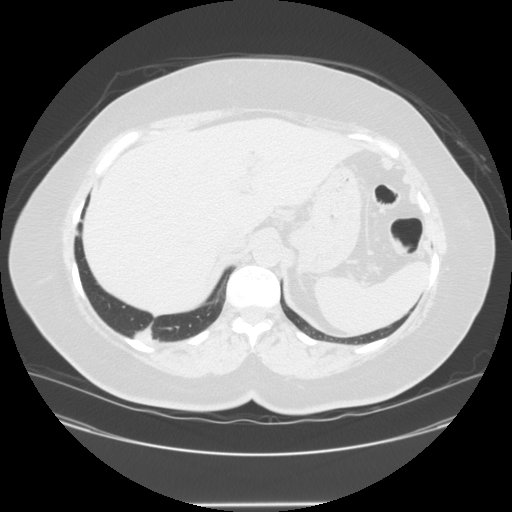
Slice 42/150 of a chest CT, counting up from the lowest; image width 420 mm, slice thickness 2.50 mm. Pulmonary nodule outlined by three of the four readers, two of them on this slice; box left=133, top=326, right=150, bottom=339 (the union of the readers' outlines on this slice); longest diameter on this slice 13.3–14.1 mm across the two outlines. The readers' ratings, as ranges where they differ, for the whole nodule: texture 5/5 (solid), all three readers agreeing; margin from 2/5 to 4/5 across the three readers; sphericity from 3/5 (ovoid) to 5/5 (round) across the three readers; calcification absent, all three readers agreeing; internal structure soft tissue from all three readers; subtlety 5/5, all three readers agreeing; malignancy likelihood 5/5, all three readers agreeing. Scale key (1–5): texture non-solid→solid, margin indistinct→circumscribed, sphericity linear→round, subtlety extremely subtle→obvious, malignancy likelihood highly unlikely→highly suspicious of cancer. Box edges are in pixels from the top-left corner of the image.
Acquired at 120 kVp and reconstructed with the STANDARD kernel.